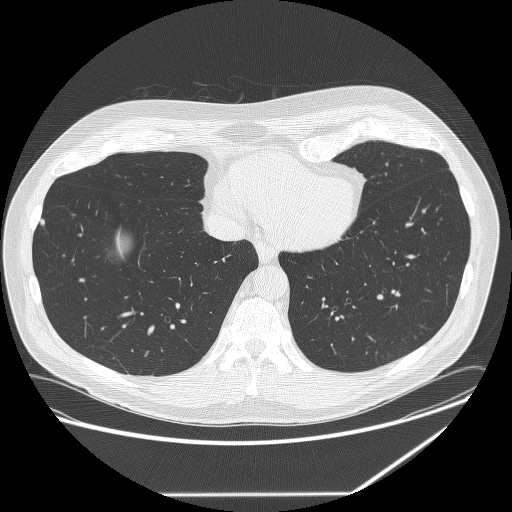
Chest CT, axial plane, 120 kVp, kernel BONE. Slice 89/291 from the bottom of the scan; thickness 1.25 mm; image width 420 mm.
Pulmonary nodule outlined by all four readers; box left=39, top=218, right=45, bottom=226 (the union of the readers' outlines on this slice); longest diameter on this slice 5.4 mm on average over the four outlines (3.4–6.6 mm). The readers' prevailing ratings and who disagreed, for the whole nodule: texture 5/5 (solid), all four readers agreeing; margin 5/5 (circumscribed) by three of four readers; the rest gave 4/5 (one); most readers (three of four) put sphericity at 4/5, others 3/5 (ovoid) (one); calcification absent by three of four readers, solid calcification (one); internal structure soft tissue from all four readers; subtlety 3/5 by two of four readers; the rest gave 2/5 (one), 4/5 (one); malignancy likelihood 2/5 by two of four readers; the rest gave 1/5 (one), 3/5 (one). Scale key (1–5): texture non-solid→solid, margin indistinct→circumscribed, sphericity linear→round, subtlety extremely subtle→obvious, malignancy likelihood highly unlikely→highly suspicious of cancer. Box edges are in pixels from the top-left corner of the image.